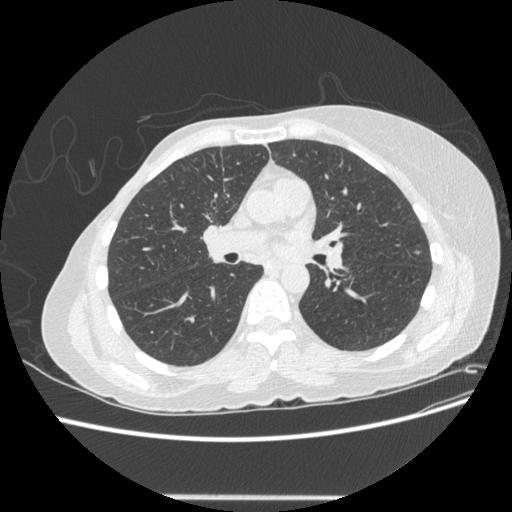
Axial chest CT slice 254 of 500 (counted from the lowest slice); 1.25 mm thick, image width 360 mm. Pulmonary nodule, outlined by all four readers. Box on this slice left=414, top=250, right=420, bottom=255, the union of the readers' outlines on this slice; longest diameter on this slice 3.7 mm on average over the four outlines (3.1–4.4 mm). Ratings, by the readers' most common answer with dissent counted, for the whole nodule: texture split among the readers: 1/5 (non-solid) (one), 2/5 (one), 4/5 (one), 5/5 (solid) (one); margin split among the readers: 1/5 (indistinct) (one), 2/5 (one), 4/5 (one), 5/5 (circumscribed) (one); sphericity 5/5 (round) by two of four readers; the rest gave 3/5 (ovoid) (one), 4/5 (one); calcification absent, all four readers agreeing; internal structure soft tissue, all four readers agreeing; subtlety 5/5 by two of four readers; the rest gave 3/5 (one), 4/5 (one); malignancy likelihood 4/5 by two of four readers; the rest gave 3/5 (one), 5/5 (one). Scale key (1–5): texture non-solid→solid, margin indistinct→circumscribed, sphericity linear→round, subtlety extremely subtle→obvious, malignancy likelihood highly unlikely→highly suspicious of cancer. Box edges are in pixels from the top-left corner of the image.
Tube voltage 120 kVp; convolution kernel STANDARD.